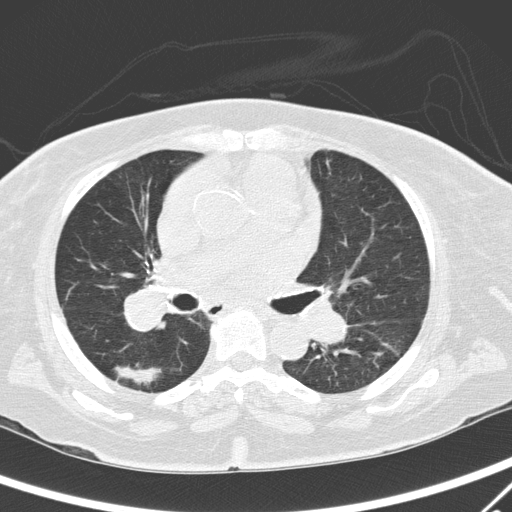
Axial chest CT slice 167 of 295 (counted from the lowest slice); 2.00 mm thick, image width 349 mm. Pulmonary nodule outlined by one of the four readers; box left=113, top=362, right=177, bottom=389 (that reader's outline on this slice); longest diameter on this slice 43.6 mm. Ratings by that reader, for the whole nodule: texture 4/5; margin 1/5 (indistinct); sphericity 3/5 (ovoid); calcification absent; internal structure soft tissue; subtlety 5/5; malignancy likelihood 5/5. Scale key (1–5): texture non-solid→solid, margin indistinct→circumscribed, sphericity linear→round, subtlety extremely subtle→obvious, malignancy likelihood highly unlikely→highly suspicious of cancer. Box edges are in pixels from the top-left corner of the image.
Acquired at 120 kVp and reconstructed with the D kernel.